Axial chest CT slice 51 of 133 (counted from the lowest slice); tube voltage 120 kVp, convolution kernel LUNG; slices 2.50 mm thick, image width 360 mm.
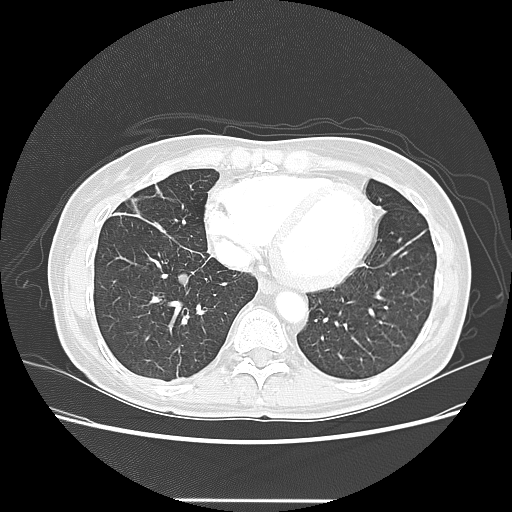
Pulmonary nodule, outlined by all four readers. Box on this slice left=177, top=273, right=191, bottom=287, the union of the readers' outlines on this slice; the four outlines give a longest diameter on this slice between 7.9 and 10.5 mm. Ratings across the readers, for the whole nodule: texture 5/5 (solid) from all four readers; margin from 4/5 to 5/5 (circumscribed) across the four readers; sphericity from 4/5 to 5/5 (round) across the four readers; calcification absent from all four readers; internal structure soft tissue, all four readers agreeing; subtlety 4–5/5 (the readers disagree); malignancy likelihood from 3/5 to 5/5 across the four readers. Scale key (1–5): texture non-solid→solid, margin indistinct→circumscribed, sphericity linear→round, subtlety extremely subtle→obvious, malignancy likelihood highly unlikely→highly suspicious of cancer. Box edges are in pixels from the top-left corner of the image.